Axial slice 110 of 192 of a chest CT (slice 1 is the lowest), reconstructed with the B30f kernel at 120 kVp; 2.00 mm slice thickness and 290 mm image width.
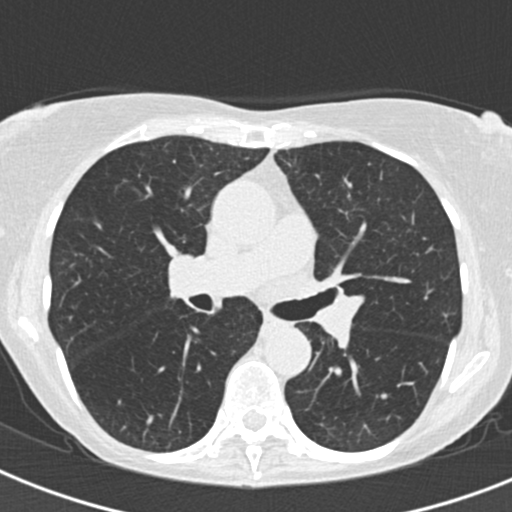
Pulmonary nodule, outlined by three of the four readers. Box on this slice left=378, top=392, right=389, bottom=400, the union of the readers' outlines on this slice; longest diameter on this slice 5.7 mm on average over the three outlines (4.8–6.8 mm). The readers' prevailing ratings and who disagreed, for the whole nodule: texture 5/5 (solid), all three readers agreeing; margin 5/5 (circumscribed) by two of three readers; the rest gave 4/5 (one); sphericity 5/5 (round) by two of three readers; the rest gave 3/5 (ovoid) (one); calcification absent, all three readers agreeing; internal structure soft tissue, all three readers agreeing; most readers (two of three) put subtlety at 4/5, others 2/5 (one); malignancy likelihood 3/5, all three readers agreeing. Scale key (1–5): texture non-solid→solid, margin indistinct→circumscribed, sphericity linear→round, subtlety extremely subtle→obvious, malignancy likelihood highly unlikely→highly suspicious of cancer. Box edges are in pixels from the top-left corner of the image.